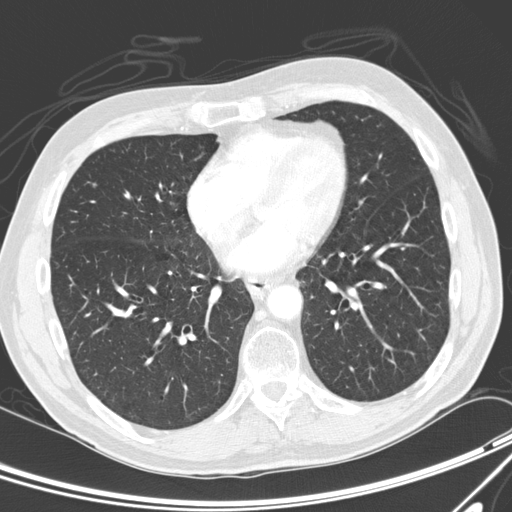
One axial slice (103 of 300, counting up from the lowest) of a chest CT acquired at 120 kVp with the D kernel; the image is 347 mm wide and the slice is 2.00 mm thick.
No nodule 3 mm or larger was outlined here by any reader.